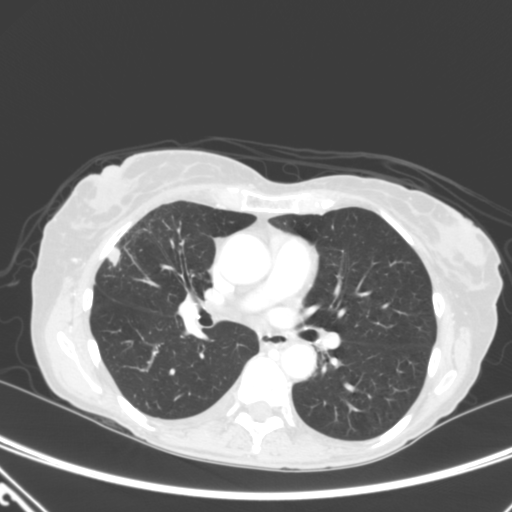
Axial chest CT slice 183 of 320 (counted from the lowest slice); 2.00 mm thick, image width 339 mm. Pulmonary nodule outlined by all four readers; box left=108, top=247, right=121, bottom=267 (the union of the readers' outlines on this slice); longest diameter on this slice 11.5 mm on average over the four outlines (10.1–13.3 mm). The readers' prevailing ratings and who disagreed, for the whole nodule: texture 5/5 (solid) from all four readers; margin 4/5 by two of four readers; the rest gave 3/5 (one), 5/5 (circumscribed) (one); sphericity 3/5 (ovoid) by two of four readers; the rest gave 4/5 (one), 5/5 (round) (one); calcification absent, all four readers agreeing; internal structure soft tissue from all four readers; subtlety 5/5 from all four readers; malignancy likelihood 5/5 by two of four readers; the rest gave 2/5 (one), 4/5 (one). Scale key (1–5): texture non-solid→solid, margin indistinct→circumscribed, sphericity linear→round, subtlety extremely subtle→obvious, malignancy likelihood highly unlikely→highly suspicious of cancer. Box edges are in pixels from the top-left corner of the image.
Tube voltage 120 kVp; convolution kernel B.